Axial slice 51 of 290 of a chest CT (slice 1 is the lowest), reconstructed with the C kernel at 120 kVp; 2.00 mm slice thickness and 349 mm image width.
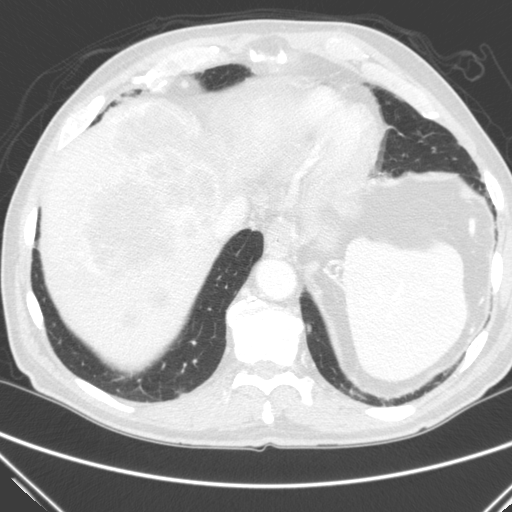
Pulmonary nodule outlined by all four readers; box left=306, top=323, right=312, bottom=333 (the union of the readers' outlines on this slice); longest diameter on this slice 5.2–6.7 mm across the four outlines. Ratings across the readers, for the whole nodule: texture 5/5 (solid) from all four readers; margin from 4/5 to 5/5 (circumscribed) across the four readers; sphericity from 2/5 to 4/5 across the four readers; calcification absent from all four readers; internal structure soft tissue from all four readers; subtlety 3–5/5 (the readers disagree); malignancy likelihood rated between 3 and 4 out of 5 by the four readers. Scale key (1–5): texture non-solid→solid, margin indistinct→circumscribed, sphericity linear→round, subtlety extremely subtle→obvious, malignancy likelihood highly unlikely→highly suspicious of cancer. Box edges are in pixels from the top-left corner of the image.